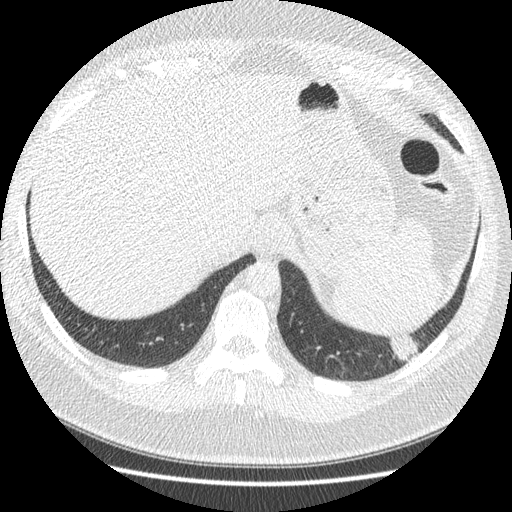
Chest CT, axial plane, 120 kVp, kernel STANDARD. Slice 43/421 from the bottom of the scan; thickness 1.25 mm; image width 360 mm.
Pulmonary nodule at left=389, top=333, right=420, bottom=362 (box = the union of the readers' outlines on this slice), outlined four times (the source holds four more outlines, not used); median longest diameter on this slice 22.5 mm (readers' outlines 20.4–23.3 mm). Ratings, median across the readers with their spread, for the whole nodule: median texture 5/5 (solid) (readers ranged 4/5 to 5/5 (solid)); margin 4/5 at the median of four readers, spread 3/5 to 4/5; sphericity 2.5/5 at the median of four readers, spread 2/5 to 4/5; calcification absent, all four readers agreeing; internal structure soft tissue from all four readers; median subtlety 5/5 (readers ranged 4–5); malignancy likelihood 3.5/5 at the median of four readers, spread 2–5. Scale key (1–5): texture non-solid→solid, margin indistinct→circumscribed, sphericity linear→round, subtlety extremely subtle→obvious, malignancy likelihood highly unlikely→highly suspicious of cancer. Box edges are in pixels from the top-left corner of the image.